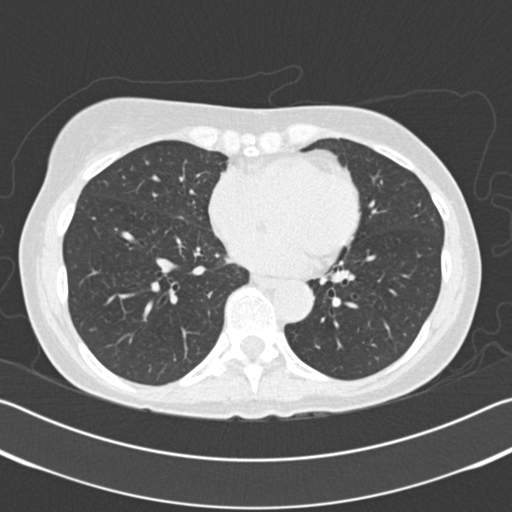
One axial slice (81 of 183, counting up from the lowest) of a chest CT acquired at 120 kVp with the B30f kernel; the image is 340 mm wide and the slice is 2.00 mm thick.
This slice carries no reader outline of a nodule 3 mm or larger.